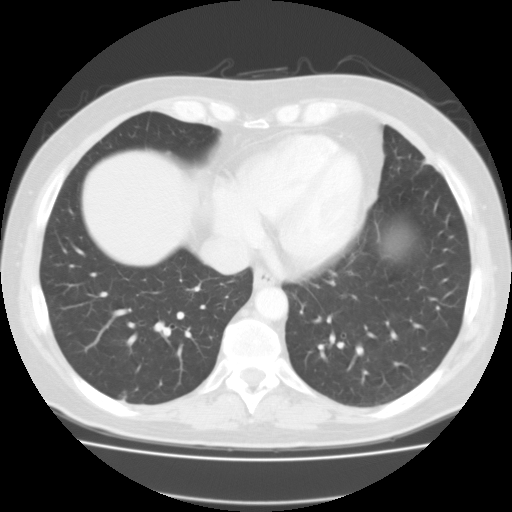
Axial chest CT slice 53 of 127 (counted from the lowest slice); tube voltage 135 kVp, convolution kernel FC01; slices 3.00 mm thick, image width 384 mm.
Pulmonary nodule outlined by two of the four readers, one of them on this slice; box left=120, top=392, right=127, bottom=400 (the one reader's outline on this slice); longest diameter on this slice 6.7 mm. Ratings, by the readers' most common answer with dissent counted, for the whole nodule: texture split among the readers: 3/5 (part-solid) (one), 4/5 (one); margin split among the readers: 2/5 (one), 3/5 (one); sphericity split among the readers: 3/5 (ovoid) (one), 4/5 (one); calcification absent, both readers agreeing; internal structure soft tissue from both readers; subtlety split among the readers: 3/5 (one), 4/5 (one); malignancy likelihood split among the readers: 2/5 (one), 3/5 (one). Scale key (1–5): texture non-solid→solid, margin indistinct→circumscribed, sphericity linear→round, subtlety extremely subtle→obvious, malignancy likelihood highly unlikely→highly suspicious of cancer. Box edges are in pixels from the top-left corner of the image.